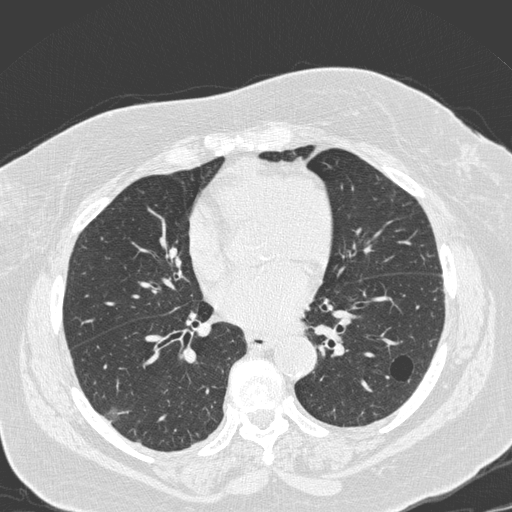
Chest CT, axial plane, 120 kVp, kernel D. Slice 105/280 from the bottom of the scan; thickness 1.00 mm; image width 341 mm.
Two pulmonary nodules on this slice, listed from the image's left to its right. (1) Pulmonary nodule outlined by two of the four readers; box left=104, top=406, right=120, bottom=423 (the union of the readers' outlines on this slice); median longest diameter on this slice 10.4 mm (readers' outlines 9.1–11.8 mm). Ratings, median across the readers with their spread, for the whole nodule: texture 1/5 (non-solid) from both readers; margin 2/5, both readers agreeing; sphericity 4/5 at the median of two readers, spread 3/5 (ovoid) to 5/5 (round); calcification absent from both readers; internal structure soft tissue, both readers agreeing; subtlety 2.5/5 at the median of two readers, spread 1–4; malignancy likelihood 2.5/5 at the median of two readers, spread 2–3. (2) Pulmonary nodule at left=169, top=248, right=177, bottom=258 (box = the union of the readers' outlines on this slice), outlined by two of the four readers; the two outlines give a longest diameter on this slice between 6.8 and 7.2 mm. Ratings across the readers, for the whole nodule: texture 5/5 (solid) from both readers; margin 5/5 (circumscribed) from both readers; sphericity from 4/5 to 5/5 (round) across the two readers; calcification absent, both readers agreeing; internal structure soft tissue from both readers; subtlety 3/5, both readers agreeing; malignancy likelihood rated between 2 and 3 out of 5 by the two readers. Scale key (1–5): texture non-solid→solid, margin indistinct→circumscribed, sphericity linear→round, subtlety extremely subtle→obvious, malignancy likelihood highly unlikely→highly suspicious of cancer. Box edges are in pixels from the top-left corner of the image.